One axial slice (55 of 112, counting up from the lowest) of a chest CT acquired at 135 kVp with the FC01 kernel; the image is 333 mm wide and the slice is 3.00 mm thick.
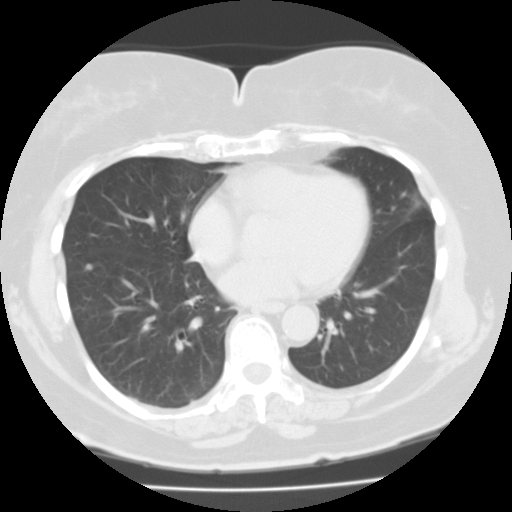
Pulmonary nodule outlined by two of the four readers; box left=85, top=264, right=93, bottom=270 (the union of the readers' outlines on this slice); median longest diameter on this slice 5.8 mm (readers' outlines 5.8 mm). Ratings, median across the readers with their spread, for the whole nodule: texture 4.5/5 at the median of two readers, spread 4/5 to 5/5 (solid); margin 3.5/5 at the median of two readers, spread 3/5 to 4/5; sphericity 5/5 (round), both readers agreeing; calcification absent from both readers; internal structure soft tissue, both readers agreeing; subtlety 4.5/5 at the median of two readers, spread 4–5; median malignancy likelihood 2.5/5 (readers ranged 2–3). Scale key (1–5): texture non-solid→solid, margin indistinct→circumscribed, sphericity linear→round, subtlety extremely subtle→obvious, malignancy likelihood highly unlikely→highly suspicious of cancer. Box edges are in pixels from the top-left corner of the image.